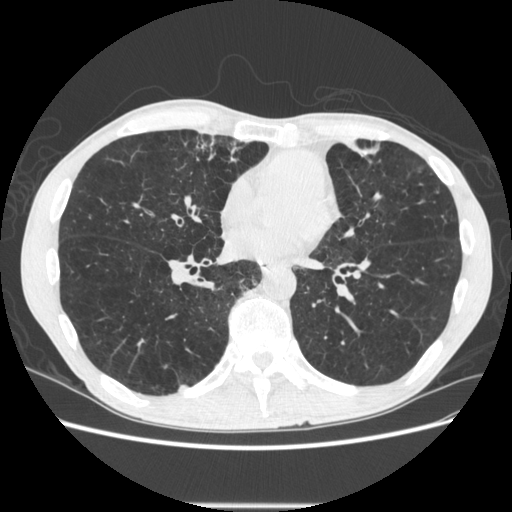
Axial chest CT slice 267 of 605 (counted from the lowest slice); 1.25 mm thick, image width 360 mm. Pulmonary nodule, outlined by two of the four readers. Box on this slice left=177, top=384, right=188, bottom=393, the union of the readers' outlines on this slice; longest diameter on this slice 8.1 mm on average over the two outlines (7.6–8.5 mm). Ratings, by the readers' most common answer with dissent counted, for the whole nodule: texture 5/5 (solid) from both readers; margin 5/5 (circumscribed), both readers agreeing; sphericity split among the readers: 3/5 (ovoid) (one), 4/5 (one); calcification absent, both readers agreeing; internal structure soft tissue from both readers; subtlety 4/5, both readers agreeing; malignancy likelihood 3/5, both readers agreeing. Scale key (1–5): texture non-solid→solid, margin indistinct→circumscribed, sphericity linear→round, subtlety extremely subtle→obvious, malignancy likelihood highly unlikely→highly suspicious of cancer. Box edges are in pixels from the top-left corner of the image.
Tube voltage 120 kVp; convolution kernel STANDARD.